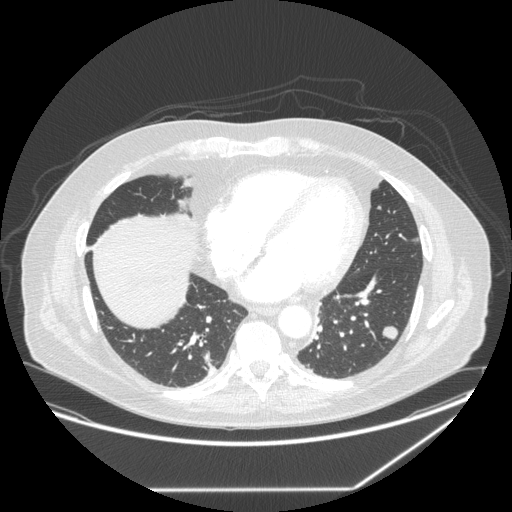
One axial slice (105 of 258, counting up from the lowest) of a chest CT acquired at 120 kVp with the STANDARD kernel; the image is 440 mm wide and the slice is 1.25 mm thick.
Pulmonary nodule at left=382, top=326, right=398, bottom=340 (box = the union of the readers' outlines on this slice), outlined by all four readers; the four outlines give a longest diameter on this slice between 12.2 and 15.4 mm. Ratings across the readers, for the whole nodule: texture 5/5 (solid) from all four readers; margin from 4/5 to 5/5 (circumscribed) across the four readers; sphericity from 3/5 (ovoid) to 5/5 (round) across the four readers; calcification absent, all four readers agreeing; internal structure soft tissue, all four readers agreeing; subtlety 3–5/5 (the readers disagree); malignancy likelihood rated between 2 and 5 out of 5 by the four readers. Scale key (1–5): texture non-solid→solid, margin indistinct→circumscribed, sphericity linear→round, subtlety extremely subtle→obvious, malignancy likelihood highly unlikely→highly suspicious of cancer. Box edges are in pixels from the top-left corner of the image.